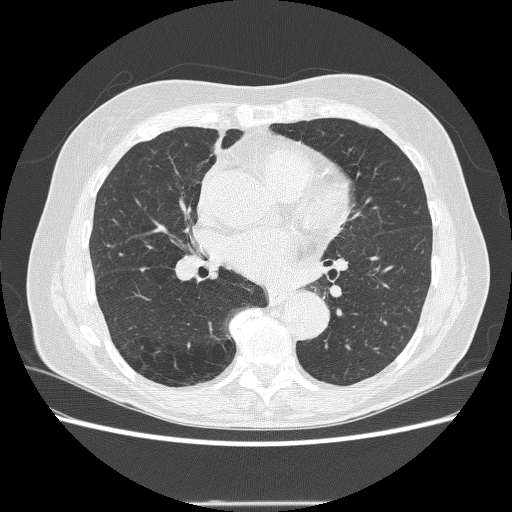
Chest CT, axial plane, 120 kVp, kernel BONE. Slice 112/246 from the bottom of the scan; thickness 1.25 mm; image width 360 mm.
Pulmonary nodule, outlined by one of the four readers. Box on this slice left=141, top=268, right=148, bottom=272, that reader's outline on this slice; longest diameter on this slice 5.1 mm. Ratings by that reader, for the whole nodule: texture 5/5 (solid); margin 5/5 (circumscribed); sphericity 3/5 (ovoid); calcification absent; internal structure soft tissue; subtlety 4/5; malignancy likelihood 3/5. Scale key (1–5): texture non-solid→solid, margin indistinct→circumscribed, sphericity linear→round, subtlety extremely subtle→obvious, malignancy likelihood highly unlikely→highly suspicious of cancer. Box edges are in pixels from the top-left corner of the image.